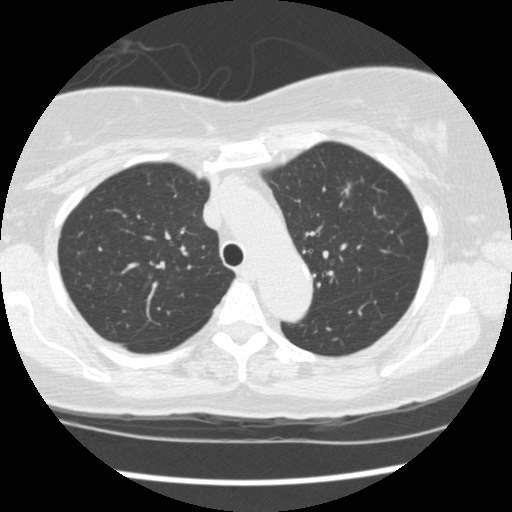
This is axial slice 109 of 149 (slice 1 is the lowest) of a chest CT; the image is 320 mm wide and the slice is 2.50 mm thick. Pulmonary nodule outlined by two of the four readers, one of them on this slice; box left=341, top=181, right=353, bottom=197 (the one reader's outline on this slice); longest diameter on this slice 10.1 mm. The readers' prevailing ratings and who disagreed, for the whole nodule: texture split among the readers: 1/5 (non-solid) (one), 2/5 (one); margin split among the readers: 1/5 (indistinct) (one), 2/5 (one); sphericity 3/5 (ovoid), both readers agreeing; calcification absent, both readers agreeing; internal structure soft tissue, both readers agreeing; subtlety split among the readers: 1/5 (one), 2/5 (one); malignancy likelihood split among the readers: 2/5 (one), 3/5 (one). Scale key (1–5): texture non-solid→solid, margin indistinct→circumscribed, sphericity linear→round, subtlety extremely subtle→obvious, malignancy likelihood highly unlikely→highly suspicious of cancer. Box edges are in pixels from the top-left corner of the image.
Tube voltage 120 kVp; convolution kernel STANDARD.